Axial chest CT slice 76 of 297 (counted from the lowest slice); tube voltage 120 kVp, convolution kernel STANDARD; slices 1.25 mm thick, image width 403 mm.
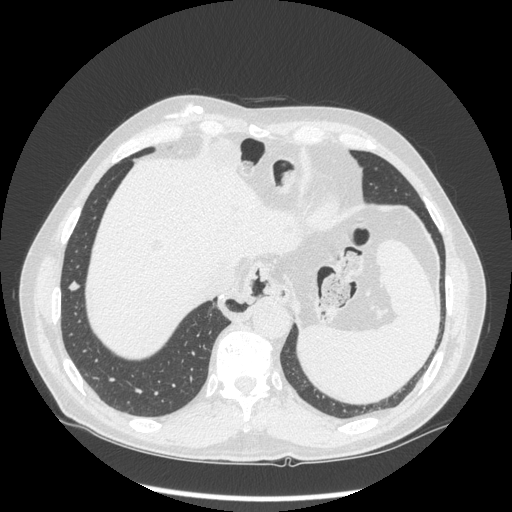
Pulmonary nodule outlined by all four readers; box left=68, top=280, right=80, bottom=291 (the union of the readers' outlines on this slice); median longest diameter on this slice 9.8 mm (readers' outlines 9.6–10.2 mm). Median ratings and the readers' spread, for the whole nodule: texture 5/5 (solid) at the median of four readers, spread 4/5 to 5/5 (solid); median margin 4.5/5 (readers ranged 3/5 to 5/5 (circumscribed)); sphericity 4/5 at the median of four readers, spread 3/5 (ovoid) to 4/5; calcification absent, all four readers agreeing; internal structure soft tissue from all four readers; subtlety 4.5/5 at the median of four readers, spread 3–5; malignancy likelihood 3/5 at the median of four readers, spread 1–4. Scale key (1–5): texture non-solid→solid, margin indistinct→circumscribed, sphericity linear→round, subtlety extremely subtle→obvious, malignancy likelihood highly unlikely→highly suspicious of cancer. Box edges are in pixels from the top-left corner of the image.